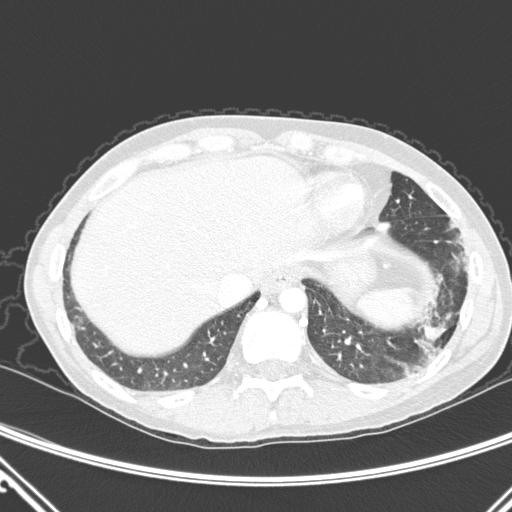
Axial chest CT slice 64 of 290 (counted from the lowest slice); 1.00 mm thick, image width 339 mm. Pulmonary nodule, outlined by two of the four readers. Box on this slice left=423, top=320, right=445, bottom=342, the union of the readers' outlines on this slice; the two outlines give a longest diameter on this slice between 14.5 and 15.5 mm. The readers' ratings, as ranges where they differ, for the whole nodule: texture 5/5 (solid), both readers agreeing; margin from 1/5 (indistinct) to 2/5 across the two readers; sphericity from 3/5 (ovoid) to 4/5 across the two readers; calcification absent, both readers agreeing; internal structure soft tissue from both readers; subtlety 4/5 from both readers; malignancy likelihood 3–4/5 (the readers disagree). Scale key (1–5): texture non-solid→solid, margin indistinct→circumscribed, sphericity linear→round, subtlety extremely subtle→obvious, malignancy likelihood highly unlikely→highly suspicious of cancer. Box edges are in pixels from the top-left corner of the image.
Scan settings: 120 kVp, D reconstruction kernel.